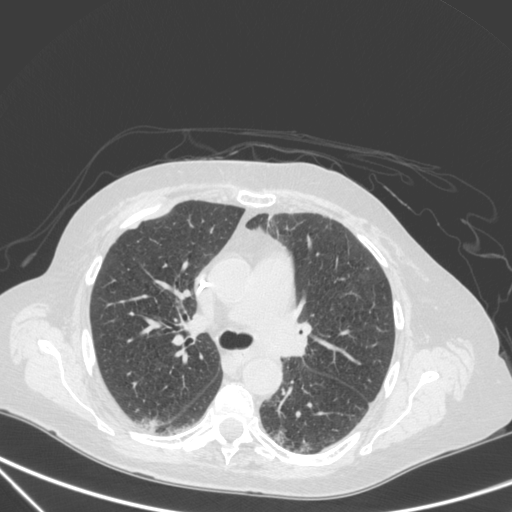
Chest CT, axial plane, 120 kVp, kernel C. Slice 210/350 from the bottom of the scan; thickness 1.50 mm; image width 371 mm.
Pulmonary nodule outlined by one of the four readers; box left=158, top=208, right=171, bottom=217 (that reader's outline on this slice); longest diameter on this slice 11.5 mm. Ratings by that reader, for the whole nodule: texture 5/5 (solid); margin 4/5; sphericity 2/5; calcification absent; internal structure soft tissue; subtlety 5/5; malignancy likelihood 4/5. Scale key (1–5): texture non-solid→solid, margin indistinct→circumscribed, sphericity linear→round, subtlety extremely subtle→obvious, malignancy likelihood highly unlikely→highly suspicious of cancer. Box edges are in pixels from the top-left corner of the image.